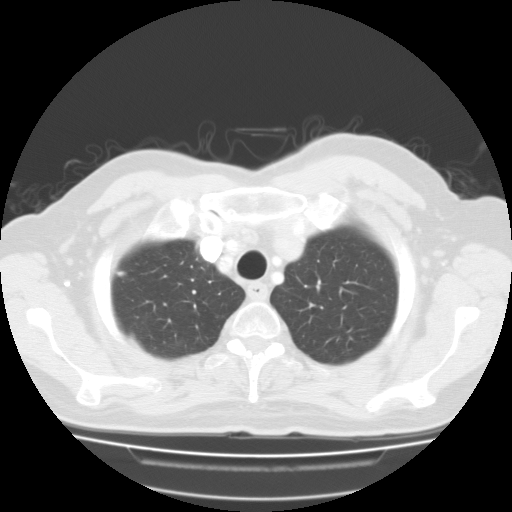
Axial slice 107 of 127 of a chest CT (slice 1 is the lowest), reconstructed with the FC01 kernel at 135 kVp; 3.00 mm slice thickness and 384 mm image width.
Pulmonary nodule, outlined by two of the four readers. Box on this slice left=116, top=270, right=125, bottom=276, the union of the readers' outlines on this slice; median longest diameter on this slice 6.3 mm (readers' outlines 5.7–6.9 mm). Ratings, median across the readers with their spread, for the whole nodule: texture 5/5 (solid), both readers agreeing; margin 4/5 at the median of two readers, spread 3/5 to 5/5 (circumscribed); sphericity 3/5 (ovoid), both readers agreeing; calcification absent, both readers agreeing; internal structure soft tissue from both readers; subtlety 4.5/5 at the median of two readers, spread 4–5; malignancy likelihood 2.5/5 at the median of two readers, spread 2–3. Scale key (1–5): texture non-solid→solid, margin indistinct→circumscribed, sphericity linear→round, subtlety extremely subtle→obvious, malignancy likelihood highly unlikely→highly suspicious of cancer. Box edges are in pixels from the top-left corner of the image.